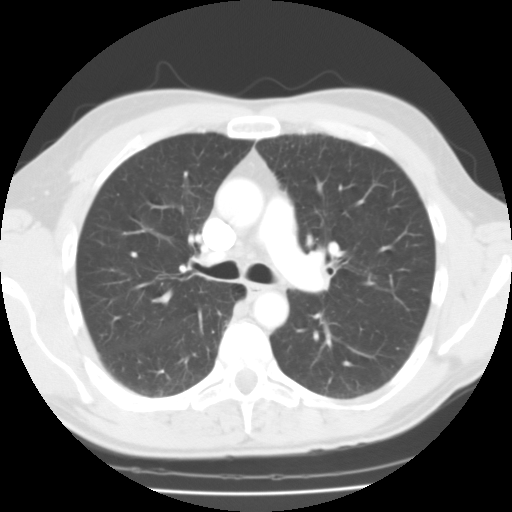
This is axial slice 66 of 102 (slice 1 is the lowest) of a chest CT; the image is 331 mm wide and the slice is 3.00 mm thick. Pulmonary nodule, outlined by two of the four readers, one of them on this slice. Box on this slice left=179, top=207, right=184, bottom=214, the one reader's outline on this slice; longest diameter on this slice 5.2 mm. Ratings across the readers, for the whole nodule: texture from 3/5 (part-solid) to 5/5 (solid) across the two readers; margin from 3/5 to 4/5 across the two readers; sphericity from 3/5 (ovoid) to 5/5 (round) across the two readers; calcification absent from both readers; internal structure soft tissue, both readers agreeing; subtlety 1–3/5 (the readers disagree); malignancy likelihood rated between 1 and 3 out of 5 by the two readers. Scale key (1–5): texture non-solid→solid, margin indistinct→circumscribed, sphericity linear→round, subtlety extremely subtle→obvious, malignancy likelihood highly unlikely→highly suspicious of cancer. Box edges are in pixels from the top-left corner of the image.
Acquired at 135 kVp and reconstructed with the FC01 kernel.